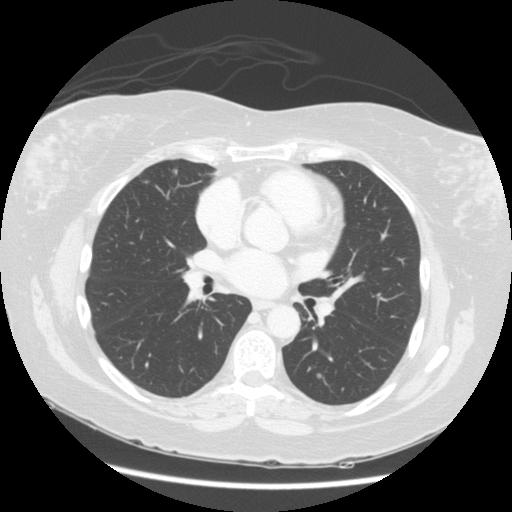
Chest CT, axial plane, 140 kVp, kernel STANDARD. Slice 68/123 from the bottom of the scan; thickness 2.50 mm; image width 360 mm.
Pulmonary nodule at left=317, top=372, right=321, bottom=379 (box = that reader's outline on this slice), outlined by one of the four readers; longest diameter on this slice 5.4 mm. Ratings by that reader, for the whole nodule: texture 4/5; margin 4/5; sphericity 4/5; calcification absent; internal structure soft tissue; subtlety 4/5; malignancy likelihood 3/5. Scale key (1–5): texture non-solid→solid, margin indistinct→circumscribed, sphericity linear→round, subtlety extremely subtle→obvious, malignancy likelihood highly unlikely→highly suspicious of cancer. Box edges are in pixels from the top-left corner of the image.